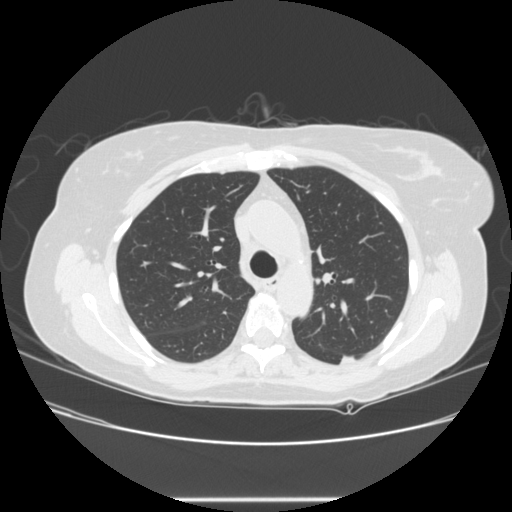
Axial chest CT slice 174 of 245 (counted from the lowest slice); tube voltage 120 kVp, convolution kernel STANDARD; slices 1.25 mm thick, image width 374 mm.
Pulmonary nodule, outlined by all four readers. Box on this slice left=339, top=355, right=357, bottom=366, the union of the readers' outlines on this slice; longest diameter on this slice 12.4 mm on average over the four outlines (11.5–13.2 mm). Ratings, by the readers' most common answer with dissent counted, for the whole nodule: texture 5/5 (solid) from all four readers; margin 4/5 by two of four readers; the rest gave 1/5 (indistinct) (one), 3/5 (one); sphericity 2/5 by two of four readers; the rest gave 3/5 (ovoid) (one), 4/5 (one); calcification absent from all four readers; internal structure soft tissue, all four readers agreeing; subtlety 5/5, all four readers agreeing; most readers (three of four) put malignancy likelihood at 5/5, others 4/5 (one). Scale key (1–5): texture non-solid→solid, margin indistinct→circumscribed, sphericity linear→round, subtlety extremely subtle→obvious, malignancy likelihood highly unlikely→highly suspicious of cancer. Box edges are in pixels from the top-left corner of the image.